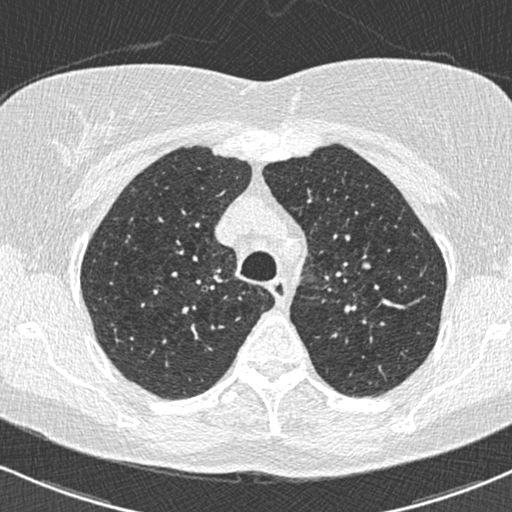
This is axial slice 521 of 672 (slice 1 is the lowest) of a chest CT; the image is 311 mm wide and the slice is 0.60 mm thick. Pulmonary nodule at left=362, top=261, right=371, bottom=269 (box = the union of the readers' outlines on this slice), outlined by all four readers; median longest diameter on this slice 5.9 mm (readers' outlines 5.8–6.0 mm). Median ratings and the readers' spread, for the whole nodule: texture 5/5 (solid) from all four readers; median margin 5/5 (circumscribed) (readers ranged 4/5 to 5/5 (circumscribed)); sphericity 5/5 (round) at the median of four readers, spread 3/5 (ovoid) to 5/5 (round); calcification absent from all four readers; internal structure soft tissue from all four readers; median subtlety 4/5 (readers ranged 1–5); malignancy likelihood 3/5 at the median of four readers, spread 2–3. Scale key (1–5): texture non-solid→solid, margin indistinct→circumscribed, sphericity linear→round, subtlety extremely subtle→obvious, malignancy likelihood highly unlikely→highly suspicious of cancer. Box edges are in pixels from the top-left corner of the image.
Tube voltage 120 kVp; convolution kernel B30f.